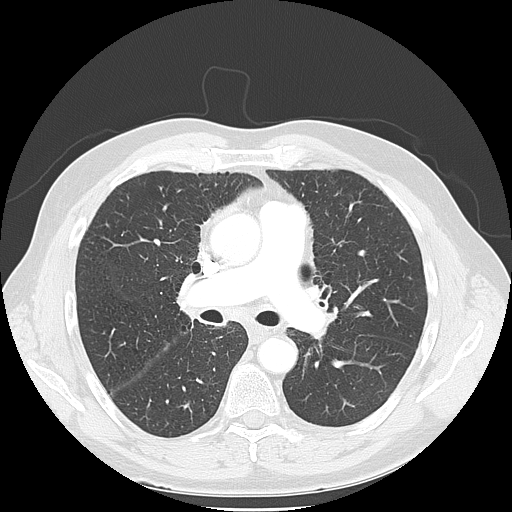
Axial slice 75 of 133 of a chest CT (slice 1 is the lowest), reconstructed with the LUNG kernel at 120 kVp; 2.50 mm slice thickness and 360 mm image width.
None of the four readers outlined a nodule of 3 mm or more on this slice.